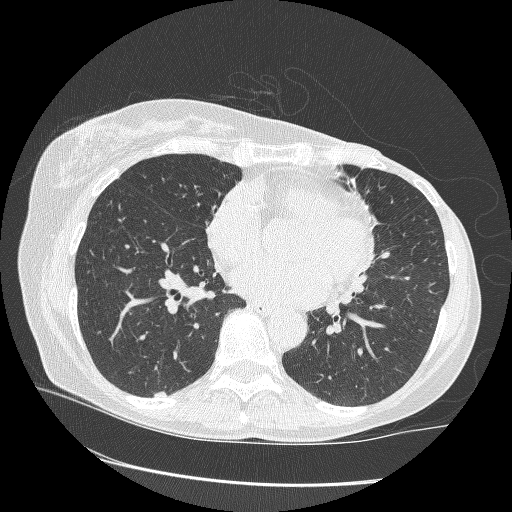
Slice 133/265 of a chest CT, counting up from the lowest; image width 340 mm, slice thickness 1.25 mm. Pulmonary nodule outlined by three of the four readers; box left=153, top=391, right=167, bottom=398 (the union of the readers' outlines on this slice); longest diameter on this slice 8.5 mm on average over the three outlines (7.4–9.4 mm). Ratings, by the readers' most common answer with dissent counted, for the whole nodule: texture 5/5 (solid) from all three readers; most readers (two of three) put margin at 5/5 (circumscribed), others 4/5 (one); sphericity 3/5 (ovoid) by two of three readers; the rest gave 2/5 (one); calcification absent, all three readers agreeing; internal structure soft tissue, all three readers agreeing; subtlety 4/5 from all three readers; malignancy likelihood 3/5 by two of three readers; the rest gave 2/5 (one). Scale key (1–5): texture non-solid→solid, margin indistinct→circumscribed, sphericity linear→round, subtlety extremely subtle→obvious, malignancy likelihood highly unlikely→highly suspicious of cancer. Box edges are in pixels from the top-left corner of the image.
Scan settings: 120 kVp, BONE reconstruction kernel.